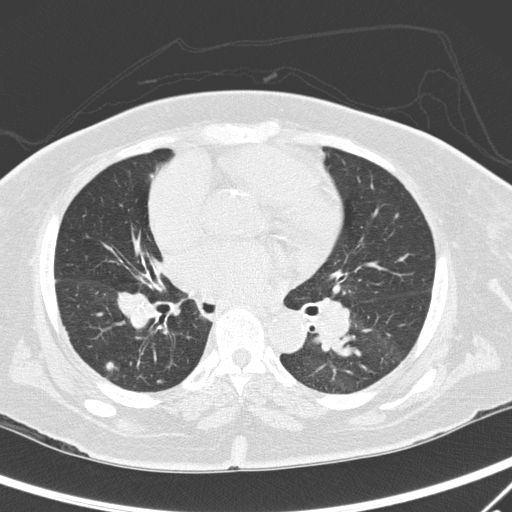
One axial slice (153 of 295, counting up from the lowest) of a chest CT acquired at 120 kVp with the D kernel; the image is 349 mm wide and the slice is 2.00 mm thick.
Pulmonary nodule, outlined by one of the four readers. Box on this slice left=104, top=360, right=120, bottom=379, that reader's outline on this slice; longest diameter on this slice 14.3 mm. Ratings by that reader, for the whole nodule: texture 4/5; margin 1/5 (indistinct); sphericity 3/5 (ovoid); calcification absent; internal structure soft tissue; subtlety 5/5; malignancy likelihood 5/5. Scale key (1–5): texture non-solid→solid, margin indistinct→circumscribed, sphericity linear→round, subtlety extremely subtle→obvious, malignancy likelihood highly unlikely→highly suspicious of cancer. Box edges are in pixels from the top-left corner of the image.